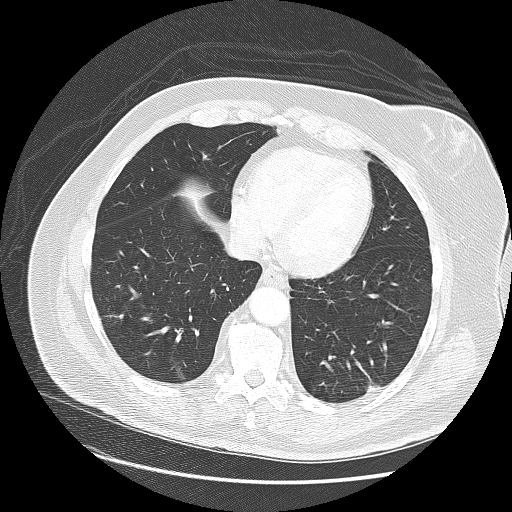
Chest CT, axial plane, 120 kVp, kernel LUNG. Slice 54/140 from the bottom of the scan; thickness 2.50 mm; image width 400 mm.
Pulmonary nodule, outlined by all four readers. Box on this slice left=119, top=314, right=124, bottom=319, the union of the readers' outlines on this slice; median longest diameter on this slice 3.5 mm (readers' outlines 2.8–4.6 mm). Ratings, median across the readers with their spread, for the whole nodule: texture 5/5 (solid), all four readers agreeing; margin 5/5 (circumscribed) at the median of four readers, spread 4/5 to 5/5 (circumscribed); sphericity 3.5/5 at the median of four readers, spread 3/5 (ovoid) to 5/5 (round); calcification: solid calcification (three), absent (one); internal structure soft tissue from all four readers; subtlety 4/5 at the median of four readers, spread 4–5; malignancy likelihood 1/5 at the median of four readers, spread 1–3. Scale key (1–5): texture non-solid→solid, margin indistinct→circumscribed, sphericity linear→round, subtlety extremely subtle→obvious, malignancy likelihood highly unlikely→highly suspicious of cancer. Box edges are in pixels from the top-left corner of the image.